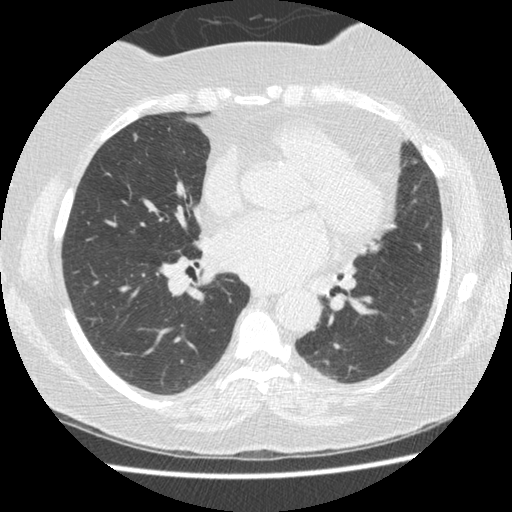
Chest CT, axial plane, 120 kVp, kernel STANDARD. Slice 245/474 from the bottom of the scan; thickness 1.25 mm; image width 330 mm.
Pulmonary nodule outlined by two of the four readers; box left=133, top=133, right=138, bottom=143 (the union of the readers' outlines on this slice); median longest diameter on this slice 5.6 mm (readers' outlines 5.3–5.9 mm). Median ratings and the readers' spread, for the whole nodule: median texture 3.5/5 (readers ranged 2/5 to 5/5 (solid)); margin 4/5 from both readers; sphericity 3/5 (ovoid) from both readers; calcification absent from both readers; internal structure soft tissue from both readers; subtlety 3.5/5 at the median of two readers, spread 3–4; malignancy likelihood 4/5 at the median of two readers, spread 3–5. Scale key (1–5): texture non-solid→solid, margin indistinct→circumscribed, sphericity linear→round, subtlety extremely subtle→obvious, malignancy likelihood highly unlikely→highly suspicious of cancer. Box edges are in pixels from the top-left corner of the image.